One axial slice (127 of 239, counting up from the lowest) of a chest CT acquired at 120 kVp with the BONE kernel; the image is 407 mm wide and the slice is 1.25 mm thick.
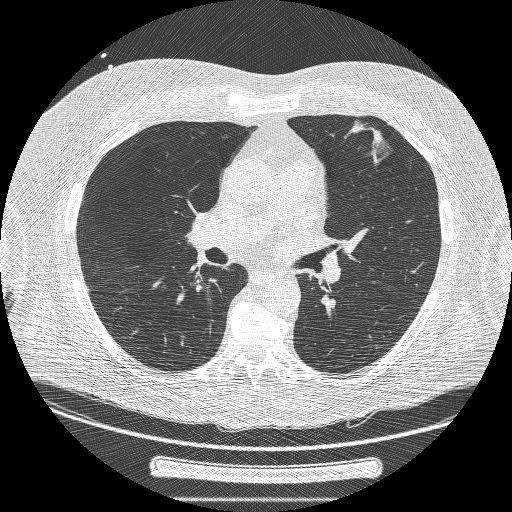
Pulmonary nodule outlined by two of the four readers; box left=345, top=120, right=393, bottom=168 (the union of the readers' outlines on this slice); median longest diameter on this slice 39.9 mm (readers' outlines 38.8–41.0 mm). Median ratings and the readers' spread, for the whole nodule: texture 4/5 at the median of two readers, spread 3/5 (part-solid) to 5/5 (solid); margin 2/5 at the median of two readers, spread 1/5 (indistinct) to 3/5; sphericity 2/5 at the median of two readers, spread 1/5 (linear) to 3/5 (ovoid); calcification absent from both readers; internal structure soft tissue from both readers; subtlety 5/5, both readers agreeing; malignancy likelihood 5/5, both readers agreeing. Scale key (1–5): texture non-solid→solid, margin indistinct→circumscribed, sphericity linear→round, subtlety extremely subtle→obvious, malignancy likelihood highly unlikely→highly suspicious of cancer. Box edges are in pixels from the top-left corner of the image.